Axial slice 313 of 506 of a chest CT (slice 1 is the lowest), reconstructed with the B30f kernel at 120 kVp; 0.75 mm slice thickness and 358 mm image width.
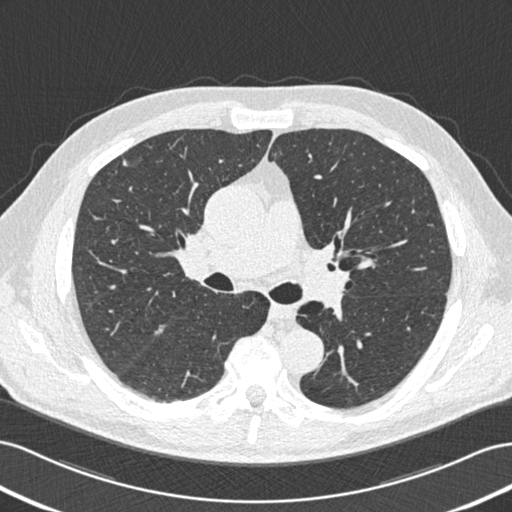
Pulmonary nodule, outlined by all four readers. Box on this slice left=122, top=159, right=129, bottom=166, the union of the readers' outlines on this slice; the four outlines give a longest diameter on this slice between 3.1 and 6.4 mm. Ratings across the readers, for the whole nodule: texture 5/5 (solid) from all four readers; margin from 2/5 to 5/5 (circumscribed) across the four readers; sphericity from 3/5 (ovoid) to 5/5 (round) across the four readers; calcification absent from all four readers; internal structure soft tissue, all four readers agreeing; subtlety 3–4/5 (the readers disagree); malignancy likelihood 1–3/5 (the readers disagree). Scale key (1–5): texture non-solid→solid, margin indistinct→circumscribed, sphericity linear→round, subtlety extremely subtle→obvious, malignancy likelihood highly unlikely→highly suspicious of cancer. Box edges are in pixels from the top-left corner of the image.